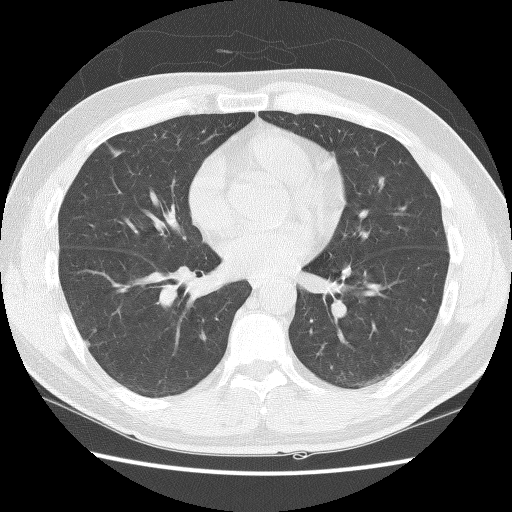
Axial chest CT slice 63 of 127 (counted from the lowest slice); 2.50 mm thick, image width 340 mm. Two pulmonary nodules are outlined on this slice; from the image's left to its right: (1) Pulmonary nodule, outlined by one of the four readers. Box on this slice left=84, top=340, right=90, bottom=346, that reader's outline on this slice; longest diameter on this slice 4.8 mm. Ratings by that reader, for the whole nodule: texture 1/5 (non-solid); margin 2/5; sphericity 4/5; calcification absent; internal structure soft tissue; subtlety 2/5; malignancy likelihood 2/5. (2) Pulmonary nodule, outlined by two of the four readers. Box on this slice left=92, top=327, right=98, bottom=334, the union of the readers' outlines on this slice; median longest diameter on this slice 4.4 mm (readers' outlines 3.9–4.8 mm). Ratings, median across the readers with their spread, for the whole nodule: texture 3.5/5 at the median of two readers, spread 2/5 to 5/5 (solid); margin 3.5/5 at the median of two readers, spread 2/5 to 5/5 (circumscribed); median sphericity 4.5/5 (readers ranged 4/5 to 5/5 (round)); calcification absent from both readers; internal structure soft tissue, both readers agreeing; subtlety 2.5/5 at the median of two readers, spread 1–4; malignancy likelihood 2/5, both readers agreeing. Scale key (1–5): texture non-solid→solid, margin indistinct→circumscribed, sphericity linear→round, subtlety extremely subtle→obvious, malignancy likelihood highly unlikely→highly suspicious of cancer. Box edges are in pixels from the top-left corner of the image.
Scan settings: 140 kVp, BONE reconstruction kernel.